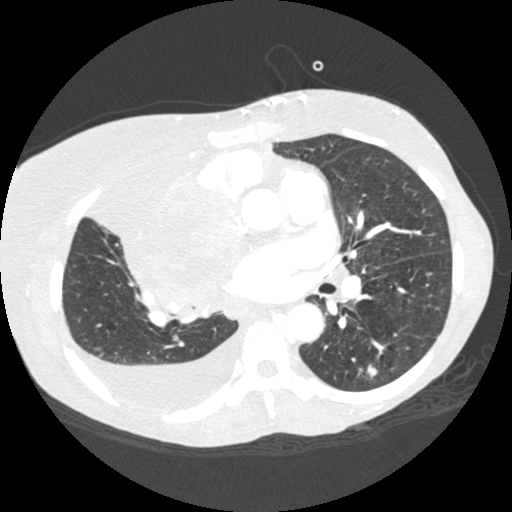
Axial chest CT slice 121 of 238 (counted from the lowest slice); 1.25 mm thick, image width 320 mm. Pulmonary nodule outlined by all four readers; box left=366, top=364, right=378, bottom=379 (the union of the readers' outlines on this slice); median longest diameter on this slice 8.9 mm (readers' outlines 7.9–9.5 mm). Median ratings and the readers' spread, for the whole nodule: texture 5/5 (solid), all four readers agreeing; margin 4/5 from all four readers; median sphericity 4.5/5 (readers ranged 4/5 to 5/5 (round)); calcification absent from all four readers; internal structure soft tissue, all four readers agreeing; median subtlety 4.5/5 (readers ranged 4–5); median malignancy likelihood 4/5 (readers ranged 3–5). Scale key (1–5): texture non-solid→solid, margin indistinct→circumscribed, sphericity linear→round, subtlety extremely subtle→obvious, malignancy likelihood highly unlikely→highly suspicious of cancer. Box edges are in pixels from the top-left corner of the image.
Tube voltage 120 kVp; convolution kernel STANDARD.